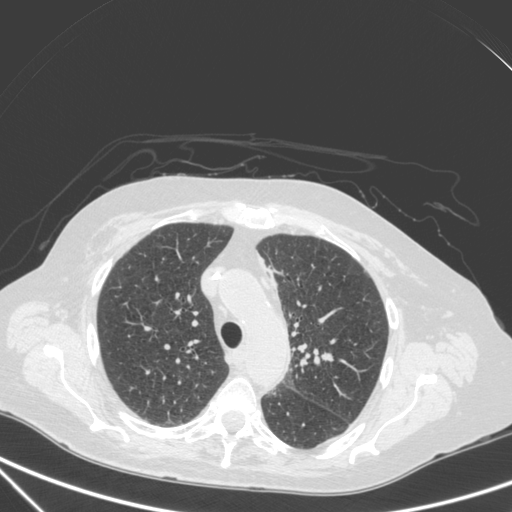
One axial slice (239 of 350, counting up from the lowest) of a chest CT acquired at 120 kVp with the C kernel; the image is 371 mm wide and the slice is 1.50 mm thick.
Pulmonary nodule, outlined by all four readers. Box on this slice left=320, top=351, right=333, bottom=361, the union of the readers' outlines on this slice; median longest diameter on this slice 8.9 mm (readers' outlines 8.5–10.7 mm). Median ratings and the readers' spread, for the whole nodule: texture 5/5 (solid), all four readers agreeing; margin 4/5, all four readers agreeing; median sphericity 3/5 (ovoid) (readers ranged 3/5 (ovoid) to 4/5); calcification absent from all four readers; internal structure soft tissue, all four readers agreeing; subtlety 5/5 at the median of four readers, spread 4–5; malignancy likelihood 3.5/5 at the median of four readers, spread 2–5. Scale key (1–5): texture non-solid→solid, margin indistinct→circumscribed, sphericity linear→round, subtlety extremely subtle→obvious, malignancy likelihood highly unlikely→highly suspicious of cancer. Box edges are in pixels from the top-left corner of the image.